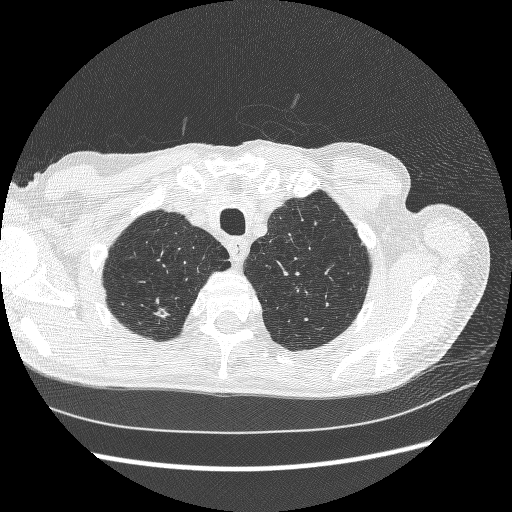
One axial slice (245 of 278, counting up from the lowest) of a chest CT acquired at 120 kVp with the BONE kernel; the image is 364 mm wide and the slice is 1.25 mm thick.
Pulmonary nodule, outlined by three of the four readers. Box on this slice left=154, top=308, right=168, bottom=318, the union of the readers' outlines on this slice; median longest diameter on this slice 9.2 mm (readers' outlines 8.6–10.1 mm). Ratings, median across the readers with their spread, for the whole nodule: texture 5/5 (solid) at the median of three readers, spread 4/5 to 5/5 (solid); median margin 3/5 (readers ranged 1/5 (indistinct) to 4/5); sphericity 3/5 (ovoid) at the median of three readers, spread 1/5 (linear) to 4/5; calcification absent, all three readers agreeing; internal structure soft tissue from all three readers; median subtlety 5/5 (readers ranged 4–5); median malignancy likelihood 3/5 (readers ranged 3–4). Scale key (1–5): texture non-solid→solid, margin indistinct→circumscribed, sphericity linear→round, subtlety extremely subtle→obvious, malignancy likelihood highly unlikely→highly suspicious of cancer. Box edges are in pixels from the top-left corner of the image.